Axial chest CT slice 201 of 290 (counted from the lowest slice); tube voltage 120 kVp, convolution kernel B; slices 2.00 mm thick, image width 327 mm.
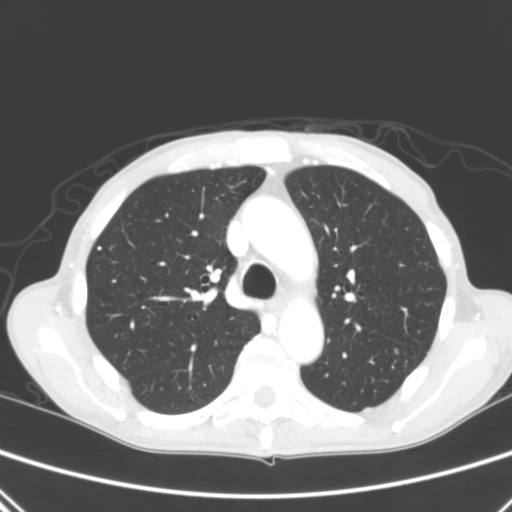
Two pulmonary nodules on this slice, listed from the image's left to its right. (1) Pulmonary nodule, outlined by one of the four readers. Box on this slice left=98, top=246, right=102, bottom=250, that reader's outline on this slice; longest diameter on this slice 2.9 mm. That reader's ratings, for the whole nodule: texture 5/5 (solid); margin 5/5 (circumscribed); sphericity 5/5 (round); calcification solid calcification; internal structure soft tissue; subtlety 4/5; malignancy likelihood 1/5. (2) Pulmonary nodule, outlined by one of the four readers. Box on this slice left=365, top=409, right=373, bottom=413, that reader's outline on this slice; longest diameter on this slice 5.3 mm. That reader's ratings, for the whole nodule: texture 5/5 (solid); margin 5/5 (circumscribed); sphericity 5/5 (round); calcification absent; internal structure soft tissue; subtlety 5/5; malignancy likelihood 3/5. Scale key (1–5): texture non-solid→solid, margin indistinct→circumscribed, sphericity linear→round, subtlety extremely subtle→obvious, malignancy likelihood highly unlikely→highly suspicious of cancer. Box edges are in pixels from the top-left corner of the image.